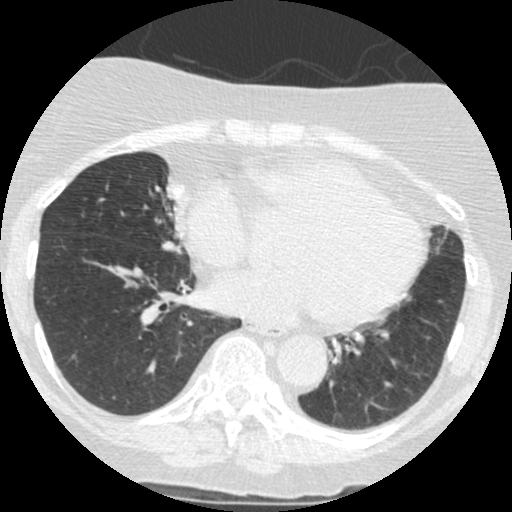
Axial slice 153 of 426 of a chest CT (slice 1 is the lowest), reconstructed with the STANDARD kernel at 120 kVp; 1.25 mm slice thickness and 280 mm image width.
Pulmonary nodule outlined by one of the four readers; box left=162, top=240, right=182, bottom=254 (that reader's outline on this slice); longest diameter on this slice 11.6 mm. Ratings by that reader, for the whole nodule: texture 5/5 (solid); margin 4/5; sphericity 4/5; calcification non-central calcification; internal structure soft tissue; subtlety 4/5; malignancy likelihood 2/5. Scale key (1–5): texture non-solid→solid, margin indistinct→circumscribed, sphericity linear→round, subtlety extremely subtle→obvious, malignancy likelihood highly unlikely→highly suspicious of cancer. Box edges are in pixels from the top-left corner of the image.